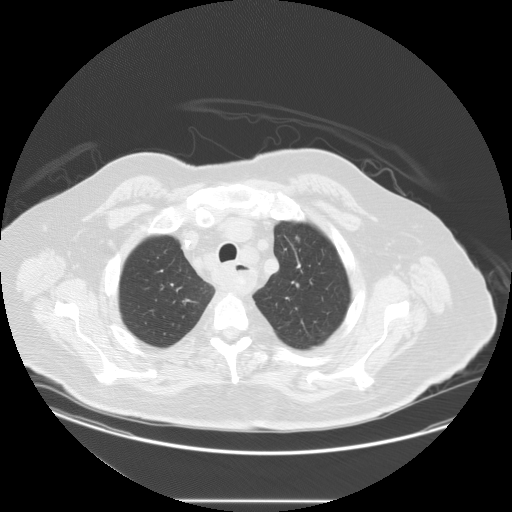
Axial chest CT slice 111 of 133 (counted from the lowest slice); tube voltage 120 kVp, convolution kernel STANDARD; slices 2.50 mm thick, image width 440 mm.
Pulmonary nodule at left=295, top=235, right=301, bottom=241 (box = the union of the readers' outlines on this slice), outlined by three of the four readers; median longest diameter on this slice 5.0 mm (readers' outlines 3.6–6.7 mm). Median ratings and the readers' spread, for the whole nodule: median texture 5/5 (solid) (readers ranged 4/5 to 5/5 (solid)); median margin 5/5 (circumscribed) (readers ranged 4/5 to 5/5 (circumscribed)); sphericity 4/5 at the median of three readers, spread 3/5 (ovoid) to 5/5 (round); calcification absent from all three readers; internal structure soft tissue from all three readers; subtlety 2/5 at the median of three readers, spread 2–3; median malignancy likelihood 3/5 (readers ranged 2–3). Scale key (1–5): texture non-solid→solid, margin indistinct→circumscribed, sphericity linear→round, subtlety extremely subtle→obvious, malignancy likelihood highly unlikely→highly suspicious of cancer. Box edges are in pixels from the top-left corner of the image.